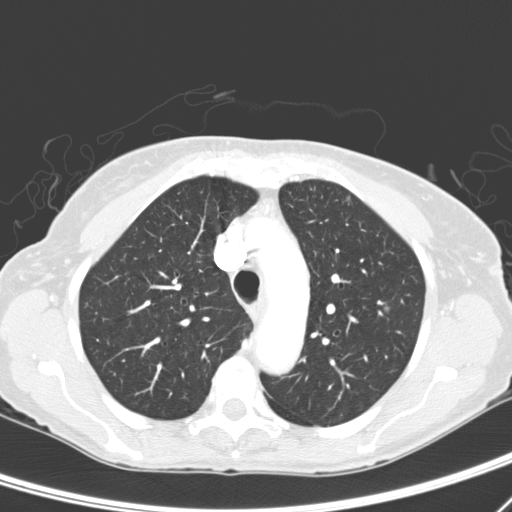
Axial slice 214 of 276 of a chest CT (slice 1 is the lowest), reconstructed with the D kernel at 120 kVp; 2.00 mm slice thickness and 316 mm image width.
Pulmonary nodule outlined by three of the four readers; box left=384, top=305, right=391, bottom=313 (the union of the readers' outlines on this slice); the three outlines give a longest diameter on this slice between 4.8 and 5.5 mm. Ratings across the readers, for the whole nodule: texture from 1/5 (non-solid) to 5/5 (solid) across the three readers; margin from 2/5 to 5/5 (circumscribed) across the three readers; sphericity from 3/5 (ovoid) to 4/5 across the three readers; calcification absent, all three readers agreeing; internal structure soft tissue from all three readers; subtlety 2–4/5 (the readers disagree); malignancy likelihood from 1/5 to 3/5 across the three readers. Scale key (1–5): texture non-solid→solid, margin indistinct→circumscribed, sphericity linear→round, subtlety extremely subtle→obvious, malignancy likelihood highly unlikely→highly suspicious of cancer. Box edges are in pixels from the top-left corner of the image.